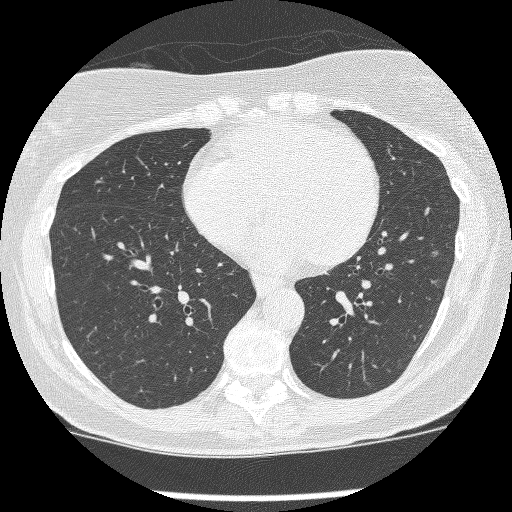
One axial slice (112 of 257, counting up from the lowest) of a chest CT acquired at 120 kVp with the BONE kernel; the image is 295 mm wide and the slice is 1.25 mm thick.
Pulmonary nodule outlined by three of the four readers; box left=429, top=250, right=439, bottom=257 (the union of the readers' outlines on this slice); longest diameter on this slice 4.1–5.3 mm across the three outlines. The readers' ratings, as ranges where they differ, for the whole nodule: texture from 1/5 (non-solid) to 5/5 (solid) across the three readers; margin from 1/5 (indistinct) to 4/5 across the three readers; sphericity from 2/5 to 3/5 (ovoid) across the three readers; calcification absent from all three readers; internal structure soft tissue from all three readers; subtlety rated between 1 and 5 out of 5 by the three readers; malignancy likelihood from 3/5 to 4/5 across the three readers. Scale key (1–5): texture non-solid→solid, margin indistinct→circumscribed, sphericity linear→round, subtlety extremely subtle→obvious, malignancy likelihood highly unlikely→highly suspicious of cancer. Box edges are in pixels from the top-left corner of the image.